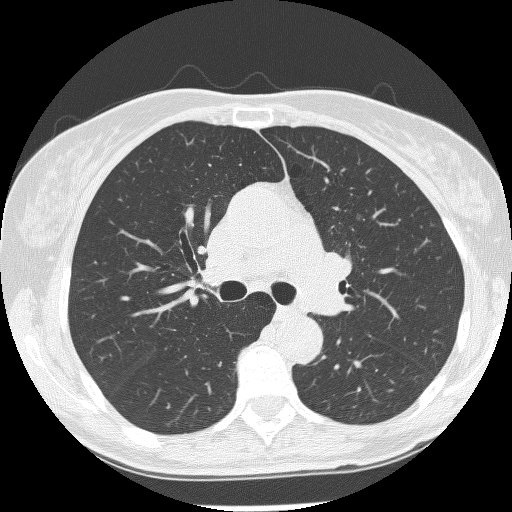
Axial chest CT slice 154 of 245 (counted from the lowest slice); tube voltage 120 kVp, convolution kernel BONE; slices 1.25 mm thick, image width 303 mm.
Pulmonary nodule, outlined by all four readers. Box on this slice left=356, top=213, right=363, bottom=221, the union of the readers' outlines on this slice; longest diameter on this slice 4.3 mm on average over the four outlines (3.2–5.1 mm). The readers' prevailing ratings and who disagreed, for the whole nodule: texture 1/5 (non-solid) from all four readers; margin 2/5 by two of four readers; the rest gave 3/5 (one), 4/5 (one); sphericity 5/5 (round) by two of four readers; the rest gave 3/5 (ovoid) (one), 4/5 (one); calcification absent, all four readers agreeing; internal structure soft tissue from all four readers; subtlety split among the readers: 1/5 (two), 3/5 (two); malignancy likelihood 3/5 from all four readers. Scale key (1–5): texture non-solid→solid, margin indistinct→circumscribed, sphericity linear→round, subtlety extremely subtle→obvious, malignancy likelihood highly unlikely→highly suspicious of cancer. Box edges are in pixels from the top-left corner of the image.